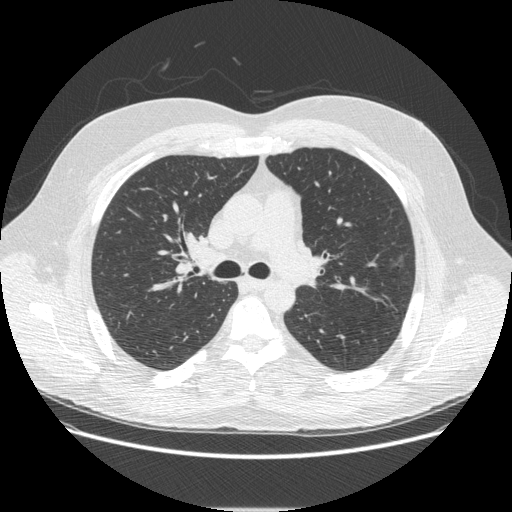
Axial chest CT slice 307 of 497 (counted from the lowest slice); 1.25 mm thick, image width 390 mm. Pulmonary nodule at left=389, top=253, right=410, bottom=269 (box = the union of the readers' outlines on this slice), outlined by all four readers; median longest diameter on this slice 13.1 mm (readers' outlines 12.4–18.4 mm). Median ratings and the readers' spread, for the whole nodule: median texture 1/5 (non-solid) (readers ranged 1/5 (non-solid) to 3/5 (part-solid)); median margin 3/5 (readers ranged 2/5 to 4/5); median sphericity 4.5/5 (readers ranged 3/5 (ovoid) to 5/5 (round)); calcification absent from all four readers; internal structure split among the readers: air (two), soft tissue (two); median subtlety 4/5 (readers ranged 1–5); malignancy likelihood 3/5 at the median of four readers, spread 1–5. Scale key (1–5): texture non-solid→solid, margin indistinct→circumscribed, sphericity linear→round, subtlety extremely subtle→obvious, malignancy likelihood highly unlikely→highly suspicious of cancer. Box edges are in pixels from the top-left corner of the image.
Scan settings: 120 kVp, STANDARD reconstruction kernel.